One axial slice (110 of 199, counting up from the lowest) of a chest CT acquired at 120 kVp with the B30f kernel; the image is 290 mm wide and the slice is 2.00 mm thick.
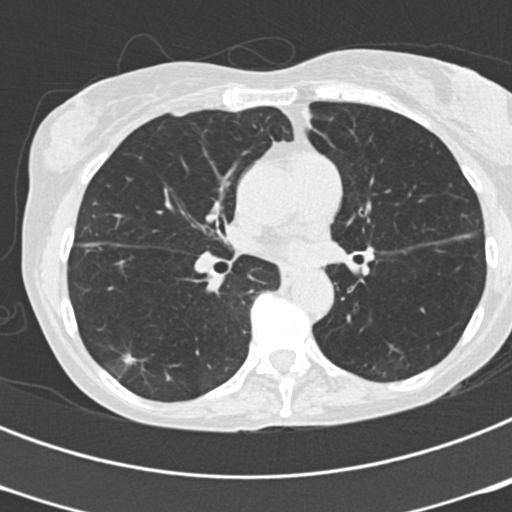
Pulmonary nodule at left=120, top=349, right=137, bottom=367 (box = the union of the readers' outlines on this slice), outlined by all four readers; median longest diameter on this slice 8.4 mm (readers' outlines 6.8–10.3 mm). Ratings, median across the readers with their spread, for the whole nodule: texture 4/5 at the median of four readers, spread 4/5 to 5/5 (solid); median margin 3.5/5 (readers ranged 2/5 to 4/5); median sphericity 3.5/5 (readers ranged 2/5 to 5/5 (round)); calcification absent from all four readers; internal structure soft tissue from all four readers; subtlety 4.5/5 at the median of four readers, spread 3–5; malignancy likelihood 4.5/5 at the median of four readers, spread 3–5. Scale key (1–5): texture non-solid→solid, margin indistinct→circumscribed, sphericity linear→round, subtlety extremely subtle→obvious, malignancy likelihood highly unlikely→highly suspicious of cancer. Box edges are in pixels from the top-left corner of the image.